Chest CT, axial plane, 120 kVp, kernel STANDARD. Slice 265/548 from the bottom of the scan; thickness 1.25 mm; image width 400 mm.
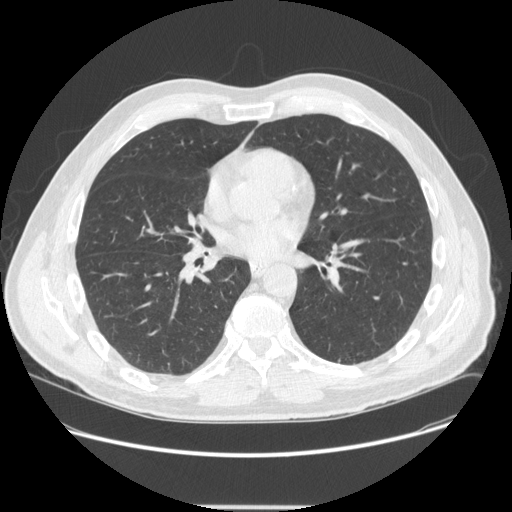
Pulmonary nodule at left=337, top=358, right=341, bottom=363 (box = the union of the readers' outlines on this slice), outlined by three of the four readers; median longest diameter on this slice 3.5 mm (readers' outlines 2.8–4.2 mm). Ratings, median across the readers with their spread, for the whole nodule: texture 5/5 (solid), all three readers agreeing; median margin 5/5 (circumscribed) (readers ranged 4/5 to 5/5 (circumscribed)); median sphericity 4/5 (readers ranged 3/5 (ovoid) to 4/5); calcification absent from all three readers; internal structure soft tissue from all three readers; median subtlety 4/5 (readers ranged 2–5); median malignancy likelihood 3/5 (readers ranged 2–3). Scale key (1–5): texture non-solid→solid, margin indistinct→circumscribed, sphericity linear→round, subtlety extremely subtle→obvious, malignancy likelihood highly unlikely→highly suspicious of cancer. Box edges are in pixels from the top-left corner of the image.